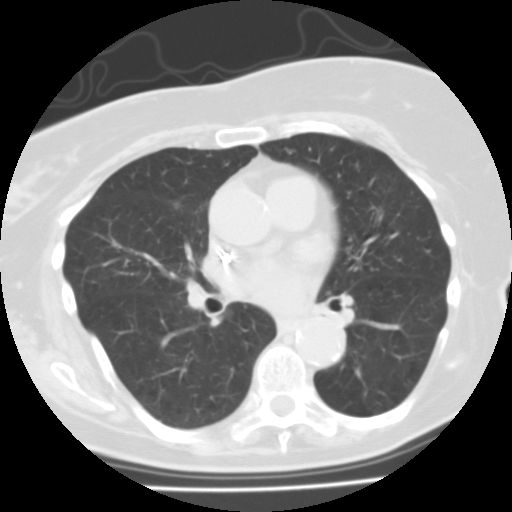
Axial slice 71 of 122 of a chest CT (slice 1 is the lowest), reconstructed with the FC01 kernel at 135 kVp; 3.00 mm slice thickness and 300 mm image width.
Pulmonary nodule, outlined by one of the four readers. Box on this slice left=348, top=237, right=352, bottom=242, that reader's outline on this slice; longest diameter on this slice 3.4 mm. That reader's ratings, for the whole nodule: texture 5/5 (solid); margin 4/5; sphericity 5/5 (round); calcification absent; internal structure soft tissue; subtlety 3/5; malignancy likelihood 1/5. Scale key (1–5): texture non-solid→solid, margin indistinct→circumscribed, sphericity linear→round, subtlety extremely subtle→obvious, malignancy likelihood highly unlikely→highly suspicious of cancer. Box edges are in pixels from the top-left corner of the image.